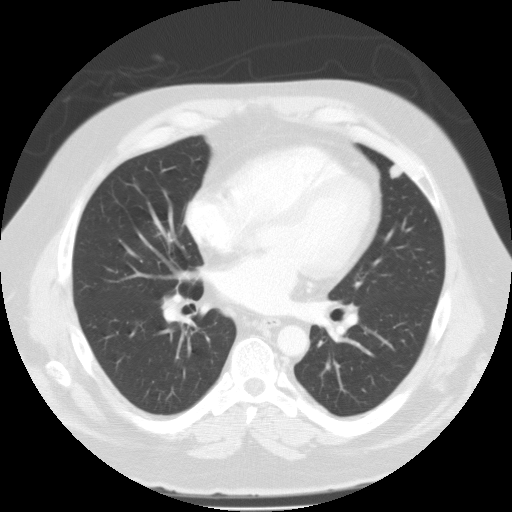
Axial chest CT slice 58 of 115 (counted from the lowest slice); 3.00 mm thick, image width 404 mm. Pulmonary nodule at left=389, top=164, right=402, bottom=180 (box = the union of the readers' outlines on this slice), outlined by all four readers; longest diameter on this slice 11.8 mm on average over the four outlines (11.0–12.8 mm). Ratings, by the readers' most common answer with dissent counted, for the whole nodule: texture 5/5 (solid), all four readers agreeing; margin 5/5 (circumscribed), all four readers agreeing; sphericity 5/5 (round), all four readers agreeing; calcification absent, all four readers agreeing; internal structure soft tissue from all four readers; subtlety 5/5 from all four readers; malignancy likelihood 4/5 by two of four readers; the rest gave 2/5 (one), 3/5 (one). Scale key (1–5): texture non-solid→solid, margin indistinct→circumscribed, sphericity linear→round, subtlety extremely subtle→obvious, malignancy likelihood highly unlikely→highly suspicious of cancer. Box edges are in pixels from the top-left corner of the image.
Tube voltage 135 kVp; convolution kernel FC01.